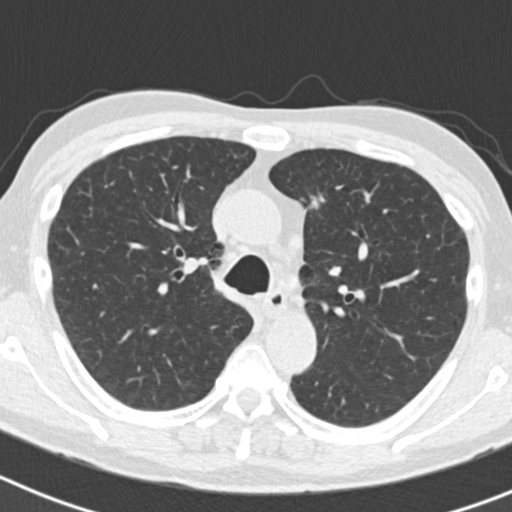
Chest CT, axial plane, 120 kVp, kernel B30f. Slice 132/186 from the bottom of the scan; thickness 2.00 mm; image width 300 mm.
Pulmonary nodule at left=307, top=197, right=319, bottom=209 (box = the union of the readers' outlines on this slice), outlined by two of the four readers; longest diameter on this slice 7.2 mm on average over the two outlines (6.7–7.6 mm). Ratings, by the readers' most common answer with dissent counted, for the whole nodule: texture split among the readers: 3/5 (part-solid) (one), 5/5 (solid) (one); margin split among the readers: 2/5 (one), 4/5 (one); sphericity 3/5 (ovoid), both readers agreeing; calcification absent, both readers agreeing; internal structure soft tissue from both readers; subtlety split among the readers: 3/5 (one), 4/5 (one); malignancy likelihood split among the readers: 3/5 (one), 4/5 (one). Scale key (1–5): texture non-solid→solid, margin indistinct→circumscribed, sphericity linear→round, subtlety extremely subtle→obvious, malignancy likelihood highly unlikely→highly suspicious of cancer. Box edges are in pixels from the top-left corner of the image.